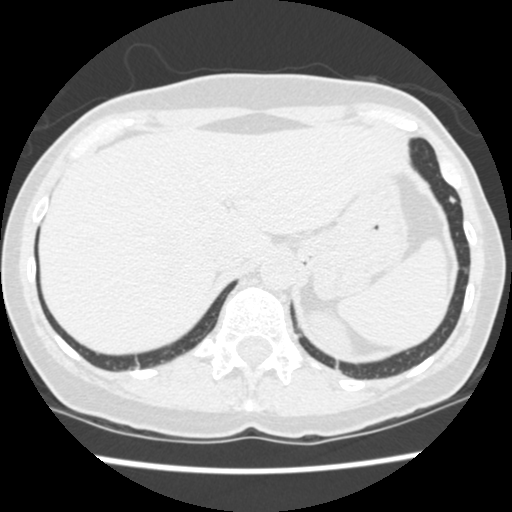
Axial slice 58 of 471 of a chest CT (slice 1 is the lowest), reconstructed with the STANDARD kernel at 120 kVp; 1.25 mm slice thickness and 300 mm image width.
Pulmonary nodule outlined by all four readers; box left=449, top=194, right=458, bottom=205 (the union of the readers' outlines on this slice); median longest diameter on this slice 5.2 mm (readers' outlines 5.2–6.9 mm). Ratings, median across the readers with their spread, for the whole nodule: texture 5/5 (solid) from all four readers; margin 4/5 at the median of four readers, spread 4/5 to 5/5 (circumscribed); sphericity 3/5 (ovoid) at the median of four readers, spread 3/5 (ovoid) to 5/5 (round); calcification absent from all four readers; internal structure soft tissue from all four readers; subtlety 3/5 at the median of four readers, spread 3–4; malignancy likelihood 3/5 at the median of four readers, spread 2–4. Scale key (1–5): texture non-solid→solid, margin indistinct→circumscribed, sphericity linear→round, subtlety extremely subtle→obvious, malignancy likelihood highly unlikely→highly suspicious of cancer. Box edges are in pixels from the top-left corner of the image.